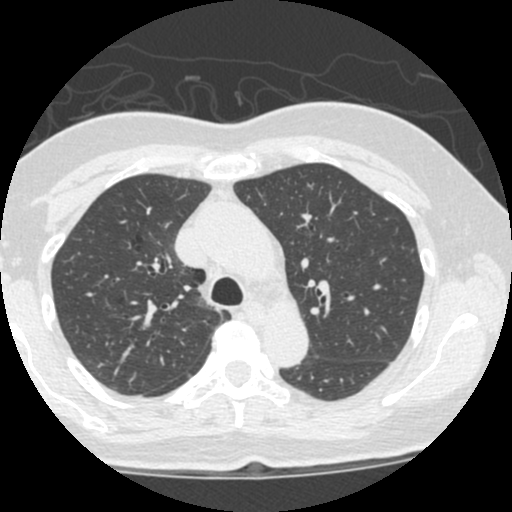
Axial slice 367 of 490 of a chest CT (slice 1 is the lowest), reconstructed with the STANDARD kernel at 120 kVp; 1.25 mm slice thickness and 280 mm image width.
Pulmonary nodule outlined by three of the four readers, one of them on this slice; box left=85, top=359, right=95, bottom=365 (the one reader's outline on this slice); longest diameter on this slice 5.9 mm. Ratings across the readers, for the whole nodule: texture from 1/5 (non-solid) to 5/5 (solid) across the three readers; margin from 2/5 to 4/5 across the three readers; sphericity from 3/5 (ovoid) to 5/5 (round) across the three readers; calcification absent, all three readers agreeing; internal structure soft tissue from all three readers; subtlety from 1/5 to 5/5 across the three readers; malignancy likelihood rated between 2 and 5 out of 5 by the three readers. Scale key (1–5): texture non-solid→solid, margin indistinct→circumscribed, sphericity linear→round, subtlety extremely subtle→obvious, malignancy likelihood highly unlikely→highly suspicious of cancer. Box edges are in pixels from the top-left corner of the image.